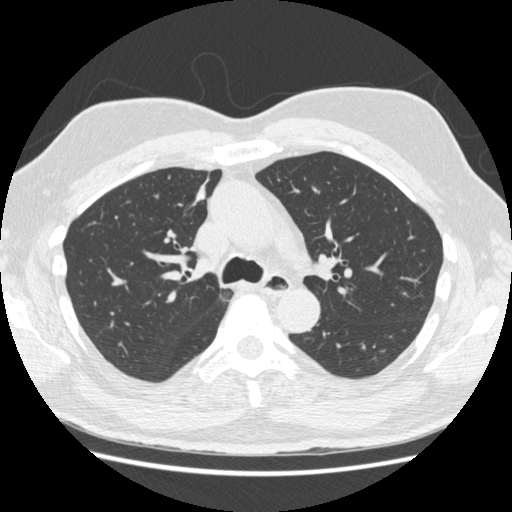
Chest CT, axial plane, 120 kVp, kernel STANDARD. Slice 344/557 from the bottom of the scan; thickness 1.25 mm; image width 360 mm.
Pulmonary nodule at left=195, top=184, right=207, bottom=202 (box = the union of the readers' outlines on this slice), outlined by all four readers; median longest diameter on this slice 12.3 mm (readers' outlines 11.3–13.3 mm). Ratings, median across the readers with their spread, for the whole nodule: texture 5/5 (solid), all four readers agreeing; margin 4/5 at the median of four readers, spread 4/5 to 5/5 (circumscribed); sphericity 3/5 (ovoid), all four readers agreeing; calcification absent, all four readers agreeing; internal structure soft tissue, all four readers agreeing; subtlety 4.5/5 at the median of four readers, spread 3–5; malignancy likelihood 2.5/5 at the median of four readers, spread 1–4. Scale key (1–5): texture non-solid→solid, margin indistinct→circumscribed, sphericity linear→round, subtlety extremely subtle→obvious, malignancy likelihood highly unlikely→highly suspicious of cancer. Box edges are in pixels from the top-left corner of the image.